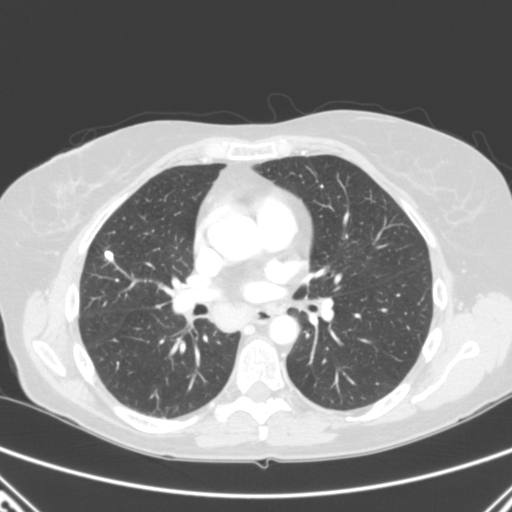
One axial slice (148 of 280, counting up from the lowest) of a chest CT acquired at 120 kVp with the B kernel; the image is 346 mm wide and the slice is 2.00 mm thick.
Pulmonary nodule at left=104, top=250, right=115, bottom=261 (box = the union of the readers' outlines on this slice), outlined by all four readers; median longest diameter on this slice 8.0 mm (readers' outlines 5.8–10.0 mm). Ratings, median across the readers with their spread, for the whole nodule: texture 5/5 (solid) from all four readers; median margin 4.5/5 (readers ranged 4/5 to 5/5 (circumscribed)); sphericity 4/5 at the median of four readers, spread 3/5 (ovoid) to 5/5 (round); calcification: solid calcification (three), central calcification (one); internal structure soft tissue from all four readers; subtlety 5/5, all four readers agreeing; malignancy likelihood 1/5, all four readers agreeing. Scale key (1–5): texture non-solid→solid, margin indistinct→circumscribed, sphericity linear→round, subtlety extremely subtle→obvious, malignancy likelihood highly unlikely→highly suspicious of cancer. Box edges are in pixels from the top-left corner of the image.